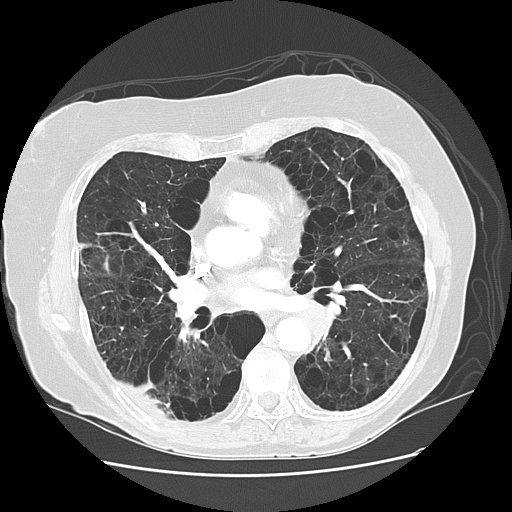
Slice 62/125 of a chest CT, counting up from the lowest; image width 360 mm, slice thickness 2.50 mm. Pulmonary nodule at left=295, top=303, right=329, bottom=352 (box = that reader's outline on this slice), outlined by one of the four readers; longest diameter on this slice 35.0 mm. That reader's ratings, for the whole nodule: texture 5/5 (solid); margin 5/5 (circumscribed); sphericity 5/5 (round); calcification absent; internal structure soft tissue; subtlety 3/5; malignancy likelihood 2/5. Scale key (1–5): texture non-solid→solid, margin indistinct→circumscribed, sphericity linear→round, subtlety extremely subtle→obvious, malignancy likelihood highly unlikely→highly suspicious of cancer. Box edges are in pixels from the top-left corner of the image.
Acquired at 120 kVp and reconstructed with the LUNG kernel.